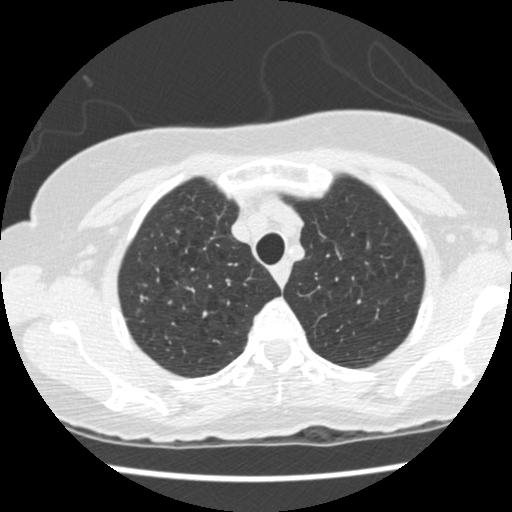
Axial slice 379 of 458 of a chest CT (slice 1 is the lowest), reconstructed with the STANDARD kernel at 120 kVp; 1.25 mm slice thickness and 300 mm image width.
Pulmonary nodule, outlined by all four readers, three of them on this slice. Box on this slice left=140, top=295, right=148, bottom=302, the union of the readers' outlines on this slice; median longest diameter on this slice 5.0 mm (readers' outlines 4.1–5.9 mm). Ratings, median across the readers with their spread, for the whole nodule: texture 4.5/5 at the median of four readers, spread 4/5 to 5/5 (solid); median margin 3.5/5 (readers ranged 3/5 to 4/5); median sphericity 4/5 (readers ranged 4/5 to 5/5 (round)); calcification absent, all four readers agreeing; internal structure soft tissue from all four readers; subtlety 3.5/5 at the median of four readers, spread 3–5; malignancy likelihood 2.5/5 at the median of four readers, spread 2–4. Scale key (1–5): texture non-solid→solid, margin indistinct→circumscribed, sphericity linear→round, subtlety extremely subtle→obvious, malignancy likelihood highly unlikely→highly suspicious of cancer. Box edges are in pixels from the top-left corner of the image.